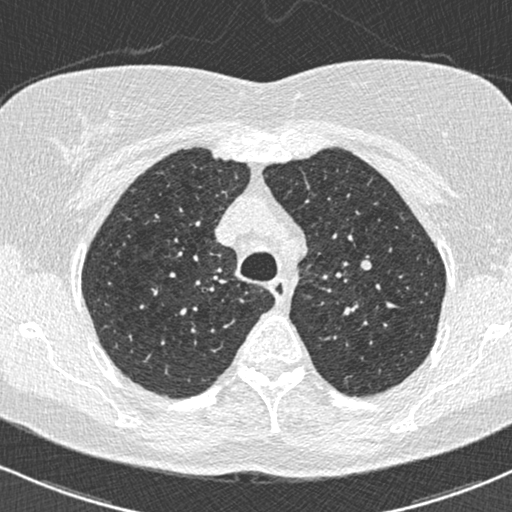
One axial slice (524 of 672, counting up from the lowest) of a chest CT acquired at 120 kVp with the B30f kernel; the image is 311 mm wide and the slice is 0.60 mm thick.
Pulmonary nodule, outlined by all four readers. Box on this slice left=360, top=260, right=372, bottom=270, the union of the readers' outlines on this slice; longest diameter on this slice 7.3 mm on average over the four outlines (7.1–7.4 mm). Ratings, by the readers' most common answer with dissent counted, for the whole nodule: texture 5/5 (solid), all four readers agreeing; most readers (three of four) put margin at 5/5 (circumscribed), others 4/5 (one); sphericity 5/5 (round) by three of four readers; the rest gave 3/5 (ovoid) (one); calcification absent, all four readers agreeing; internal structure soft tissue, all four readers agreeing; subtlety 4/5 by two of four readers; the rest gave 1/5 (one), 5/5 (one); malignancy likelihood 3/5 by three of four readers; the rest gave 2/5 (one). Scale key (1–5): texture non-solid→solid, margin indistinct→circumscribed, sphericity linear→round, subtlety extremely subtle→obvious, malignancy likelihood highly unlikely→highly suspicious of cancer. Box edges are in pixels from the top-left corner of the image.